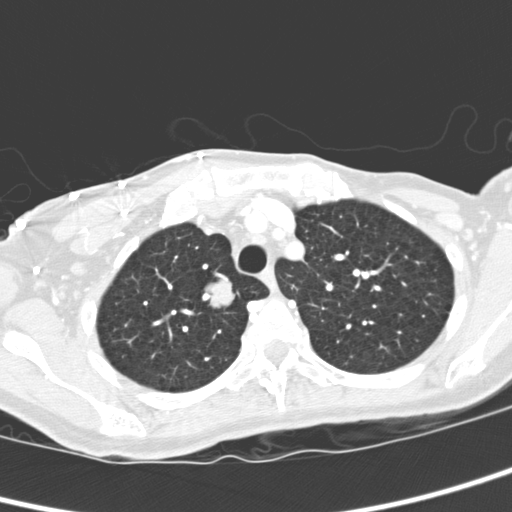
Axial slice 258 of 321 of a chest CT (slice 1 is the lowest), reconstructed with the D kernel at 120 kVp; 2.00 mm slice thickness and 285 mm image width.
Pulmonary nodule, outlined by all four readers. Box on this slice left=201, top=279, right=236, bottom=310, the union of the readers' outlines on this slice; the four outlines give a longest diameter on this slice between 16.6 and 20.1 mm. The readers' ratings, as ranges where they differ, for the whole nodule: texture 5/5 (solid) from all four readers; margin from 4/5 to 5/5 (circumscribed) across the four readers; sphericity from 4/5 to 5/5 (round) across the four readers; calcification absent from all four readers; internal structure soft tissue, all four readers agreeing; subtlety 5/5 from all four readers; malignancy likelihood rated between 3 and 5 out of 5 by the four readers. Scale key (1–5): texture non-solid→solid, margin indistinct→circumscribed, sphericity linear→round, subtlety extremely subtle→obvious, malignancy likelihood highly unlikely→highly suspicious of cancer. Box edges are in pixels from the top-left corner of the image.